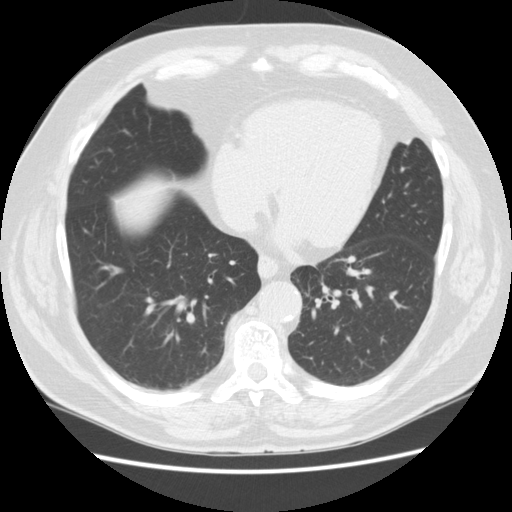
This is axial slice 62 of 148 (slice 1 is the lowest) of a chest CT; the image is 360 mm wide and the slice is 2.50 mm thick. Pulmonary nodule outlined by all four readers, two of them on this slice; box left=97, top=304, right=103, bottom=307 (the union of the readers' outlines on this slice); median longest diameter on this slice 3.8 mm (readers' outlines 3.1–4.4 mm). Ratings, median across the readers with their spread, for the whole nodule: texture 5/5 (solid) at the median of four readers, spread 4/5 to 5/5 (solid); median margin 5/5 (circumscribed) (readers ranged 4/5 to 5/5 (circumscribed)); median sphericity 4.5/5 (readers ranged 4/5 to 5/5 (round)); calcification absent, all four readers agreeing; internal structure soft tissue from all four readers; subtlety 3/5 at the median of four readers, spread 2–5; malignancy likelihood 2/5 at the median of four readers, spread 2–3. Scale key (1–5): texture non-solid→solid, margin indistinct→circumscribed, sphericity linear→round, subtlety extremely subtle→obvious, malignancy likelihood highly unlikely→highly suspicious of cancer. Box edges are in pixels from the top-left corner of the image.
Scan settings: 120 kVp, STANDARD reconstruction kernel.